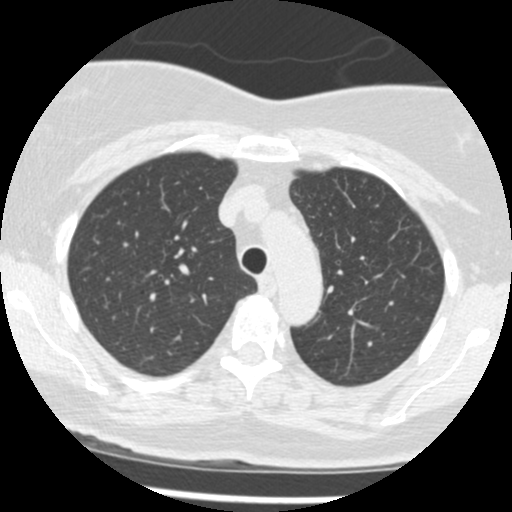
Axial slice 340 of 433 of a chest CT (slice 1 is the lowest), reconstructed with the STANDARD kernel at 120 kVp; 1.25 mm slice thickness and 280 mm image width.
Pulmonary nodule, outlined by one of the four readers. Box on this slice left=363, top=178, right=368, bottom=183, that reader's outline on this slice; longest diameter on this slice 3.5 mm. That reader's ratings, for the whole nodule: texture 5/5 (solid); margin 5/5 (circumscribed); sphericity 4/5; calcification solid calcification; internal structure soft tissue; subtlety 5/5; malignancy likelihood 3/5. Scale key (1–5): texture non-solid→solid, margin indistinct→circumscribed, sphericity linear→round, subtlety extremely subtle→obvious, malignancy likelihood highly unlikely→highly suspicious of cancer. Box edges are in pixels from the top-left corner of the image.